One axial slice (122 of 213, counting up from the lowest) of a chest CT acquired at 120 kVp with the BONE kernel; the image is 331 mm wide and the slice is 1.25 mm thick.
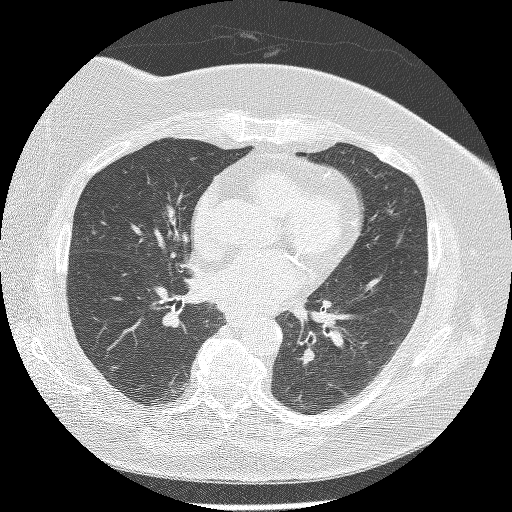
Pulmonary nodule, outlined by three of the four readers, two of them on this slice. Box on this slice left=111, top=365, right=117, bottom=371, the union of the readers' outlines on this slice; longest diameter on this slice 4.9 mm on average over the two outlines (4.7–5.0 mm). Ratings, by the readers' most common answer with dissent counted, for the whole nodule: texture split among the readers: 3/5 (part-solid) (one), 4/5 (one), 5/5 (solid) (one); margin split among the readers: 1/5 (indistinct) (one), 3/5 (one), 4/5 (one); sphericity 4/5 by two of three readers; the rest gave 3/5 (ovoid) (one); calcification absent from all three readers; internal structure soft tissue, all three readers agreeing; subtlety 4/5 by two of three readers; the rest gave 3/5 (one); malignancy likelihood split among the readers: 2/5 (one), 3/5 (one), 4/5 (one). Scale key (1–5): texture non-solid→solid, margin indistinct→circumscribed, sphericity linear→round, subtlety extremely subtle→obvious, malignancy likelihood highly unlikely→highly suspicious of cancer. Box edges are in pixels from the top-left corner of the image.